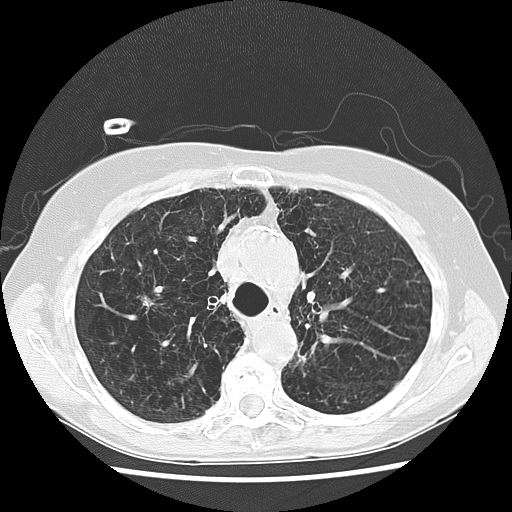
Slice 99/133 of a chest CT, counting up from the lowest; image width 320 mm, slice thickness 2.50 mm. Pulmonary nodule at left=140, top=296, right=153, bottom=306 (box = the union of the readers' outlines on this slice), outlined by all four readers; median longest diameter on this slice 7.0 mm (readers' outlines 6.2–8.4 mm). Median ratings and the readers' spread, for the whole nodule: texture 5/5 (solid), all four readers agreeing; median margin 3.5/5 (readers ranged 1/5 (indistinct) to 4/5); sphericity 2/5 at the median of four readers, spread 2/5 to 3/5 (ovoid); calcification absent from all four readers; internal structure soft tissue from all four readers; median subtlety 4.5/5 (readers ranged 3–5); median malignancy likelihood 4.5/5 (readers ranged 3–5). Scale key (1–5): texture non-solid→solid, margin indistinct→circumscribed, sphericity linear→round, subtlety extremely subtle→obvious, malignancy likelihood highly unlikely→highly suspicious of cancer. Box edges are in pixels from the top-left corner of the image.
Tube voltage 120 kVp; convolution kernel LUNG.